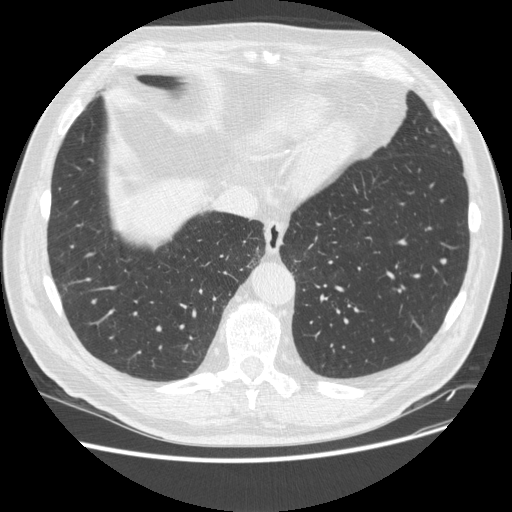
Slice 152/513 of a chest CT, counting up from the lowest; image width 380 mm, slice thickness 1.25 mm. Pulmonary nodule at left=440, top=258, right=447, bottom=264 (box = that reader's outline on this slice), outlined by one of the four readers; longest diameter on this slice 5.4 mm. That reader's ratings, for the whole nodule: texture 5/5 (solid); margin 5/5 (circumscribed); sphericity 5/5 (round); calcification absent; internal structure soft tissue; subtlety 3/5; malignancy likelihood 2/5. Scale key (1–5): texture non-solid→solid, margin indistinct→circumscribed, sphericity linear→round, subtlety extremely subtle→obvious, malignancy likelihood highly unlikely→highly suspicious of cancer. Box edges are in pixels from the top-left corner of the image.
Tube voltage 120 kVp; convolution kernel STANDARD.